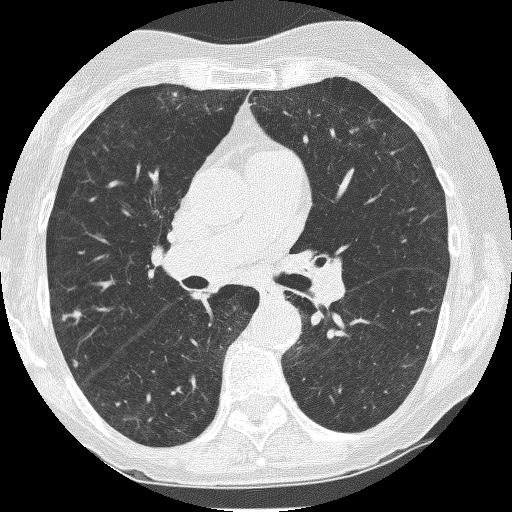
Axial slice 133 of 235 of a chest CT (slice 1 is the lowest), reconstructed with the BONE kernel at 120 kVp; 1.25 mm slice thickness and 275 mm image width.
Pulmonary nodule, outlined by two of the four readers. Box on this slice left=73, top=311, right=82, bottom=319, the union of the readers' outlines on this slice; longest diameter on this slice 4.6–5.3 mm across the two outlines. Ratings across the readers, for the whole nodule: texture 5/5 (solid), both readers agreeing; margin from 3/5 to 4/5 across the two readers; sphericity from 3/5 (ovoid) to 4/5 across the two readers; calcification absent from both readers; internal structure soft tissue from both readers; subtlety from 2/5 to 3/5 across the two readers; malignancy likelihood 3/5, both readers agreeing. Scale key (1–5): texture non-solid→solid, margin indistinct→circumscribed, sphericity linear→round, subtlety extremely subtle→obvious, malignancy likelihood highly unlikely→highly suspicious of cancer. Box edges are in pixels from the top-left corner of the image.